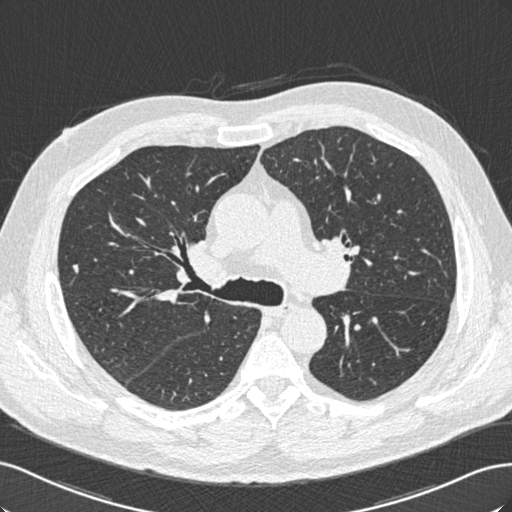
Slice 367/529 of a chest CT, counting up from the lowest; image width 360 mm, slice thickness 0.75 mm. Pulmonary nodule at left=74, top=266, right=78, bottom=272 (box = that reader's outline on this slice), outlined by one of the four readers; longest diameter on this slice 4.7 mm. Ratings by that reader, for the whole nodule: texture 5/5 (solid); margin 5/5 (circumscribed); sphericity 3/5 (ovoid); calcification absent; internal structure soft tissue; subtlety 5/5; malignancy likelihood 3/5. Scale key (1–5): texture non-solid→solid, margin indistinct→circumscribed, sphericity linear→round, subtlety extremely subtle→obvious, malignancy likelihood highly unlikely→highly suspicious of cancer. Box edges are in pixels from the top-left corner of the image.
Scan settings: 120 kVp, B30f reconstruction kernel.